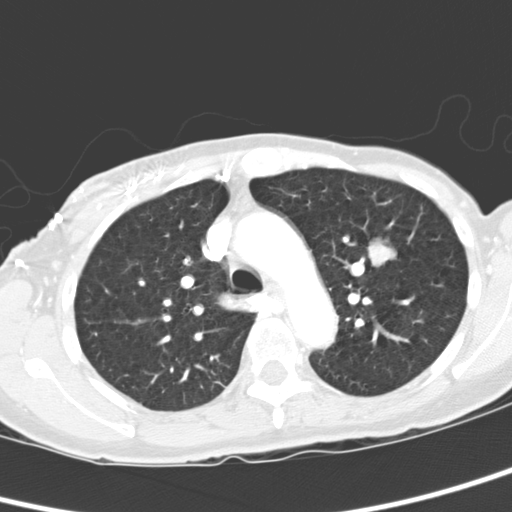
Axial chest CT slice 227 of 321 (counted from the lowest slice); tube voltage 120 kVp, convolution kernel D; slices 2.00 mm thick, image width 285 mm.
Pulmonary nodule outlined by all four readers; box left=367, top=236, right=399, bottom=268 (the union of the readers' outlines on this slice); longest diameter on this slice 16.6–19.7 mm across the four outlines. Ratings across the readers, for the whole nodule: texture 5/5 (solid), all four readers agreeing; margin 5/5 (circumscribed), all four readers agreeing; sphericity from 4/5 to 5/5 (round) across the four readers; calcification absent from all four readers; internal structure soft tissue, all four readers agreeing; subtlety 5/5 from all four readers; malignancy likelihood rated between 2 and 5 out of 5 by the four readers. Scale key (1–5): texture non-solid→solid, margin indistinct→circumscribed, sphericity linear→round, subtlety extremely subtle→obvious, malignancy likelihood highly unlikely→highly suspicious of cancer. Box edges are in pixels from the top-left corner of the image.